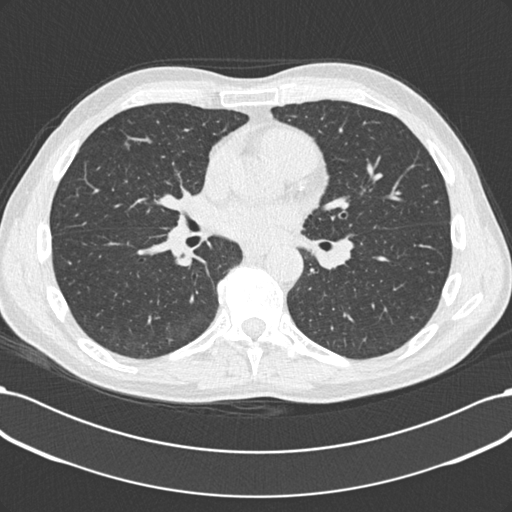
Axial chest CT slice 108 of 198 (counted from the lowest slice); 2.00 mm thick, image width 360 mm. No nodule 3 mm or larger was outlined here by any reader.
Acquired at 120 kVp and reconstructed with the B30f kernel.